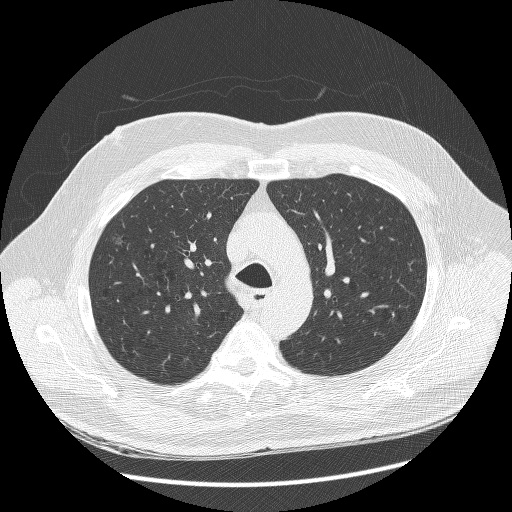
Axial chest CT slice 192 of 258 (counted from the lowest slice); 1.25 mm thick, image width 392 mm. Pulmonary nodule outlined by one of the four readers; box left=112, top=236, right=122, bottom=244 (that reader's outline on this slice); longest diameter on this slice 8.9 mm. Ratings by that reader, for the whole nodule: texture 1/5 (non-solid); margin 1/5 (indistinct); sphericity 5/5 (round); calcification absent; internal structure soft tissue; subtlety 1/5; malignancy likelihood 3/5. Scale key (1–5): texture non-solid→solid, margin indistinct→circumscribed, sphericity linear→round, subtlety extremely subtle→obvious, malignancy likelihood highly unlikely→highly suspicious of cancer. Box edges are in pixels from the top-left corner of the image.
Acquired at 120 kVp and reconstructed with the BONE kernel.